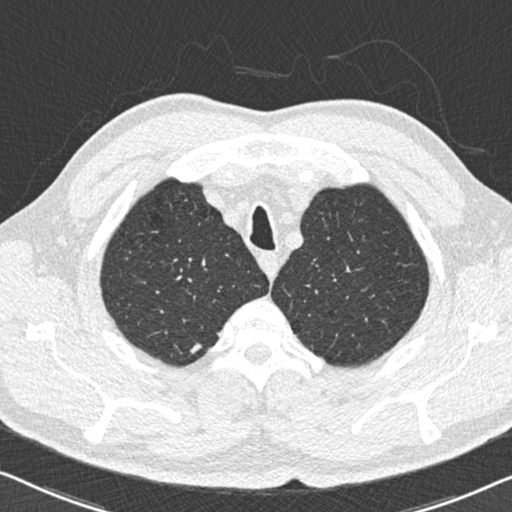
Chest CT, axial plane, 120 kVp, kernel B30f. Slice 494/558 from the bottom of the scan; thickness 0.75 mm; image width 332 mm.
Pulmonary nodule at left=190, top=343, right=202, bottom=354 (box = the union of the readers' outlines on this slice), outlined by all four readers; median longest diameter on this slice 8.9 mm (readers' outlines 7.6–9.0 mm). Median ratings and the readers' spread, for the whole nodule: median texture 5/5 (solid) (readers ranged 4/5 to 5/5 (solid)); margin 4/5 at the median of four readers, spread 4/5 to 5/5 (circumscribed); sphericity 2/5 at the median of four readers, spread 2/5 to 5/5 (round); calcification absent from all four readers; internal structure soft tissue, all four readers agreeing; subtlety 3.5/5 at the median of four readers, spread 3–5; median malignancy likelihood 2.5/5 (readers ranged 2–3). Scale key (1–5): texture non-solid→solid, margin indistinct→circumscribed, sphericity linear→round, subtlety extremely subtle→obvious, malignancy likelihood highly unlikely→highly suspicious of cancer. Box edges are in pixels from the top-left corner of the image.